Chest CT, axial plane, 120 kVp, kernel B70f. Slice 240/416 from the bottom of the scan; thickness 2.00 mm; image width 370 mm.
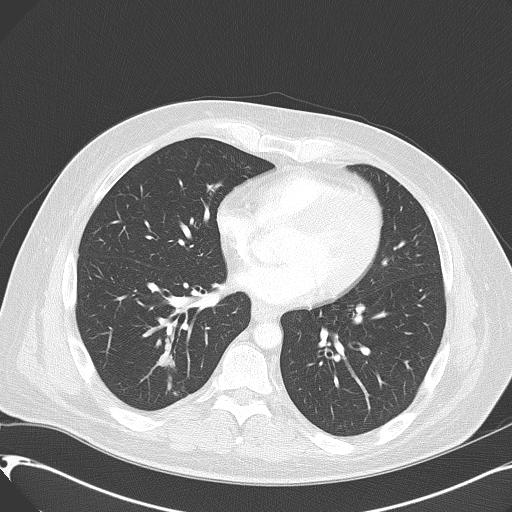
Pulmonary nodule at left=158, top=352, right=172, bottom=367 (box = the union of the readers' outlines on this slice), outlined by two of the four readers; median longest diameter on this slice 11.0 mm (readers' outlines 10.3–11.7 mm). Ratings, median across the readers with their spread, for the whole nodule: texture 5/5 (solid), both readers agreeing; median margin 4.5/5 (readers ranged 4/5 to 5/5 (circumscribed)); sphericity 4/5, both readers agreeing; calcification absent from both readers; internal structure soft tissue, both readers agreeing; subtlety 4.5/5 at the median of two readers, spread 4–5; malignancy likelihood 4.5/5 at the median of two readers, spread 4–5. Scale key (1–5): texture non-solid→solid, margin indistinct→circumscribed, sphericity linear→round, subtlety extremely subtle→obvious, malignancy likelihood highly unlikely→highly suspicious of cancer. Box edges are in pixels from the top-left corner of the image.